Axial slice 95 of 128 of a chest CT (slice 1 is the lowest), reconstructed with the STANDARD kernel at 120 kVp; 2.50 mm slice thickness and 400 mm image width.
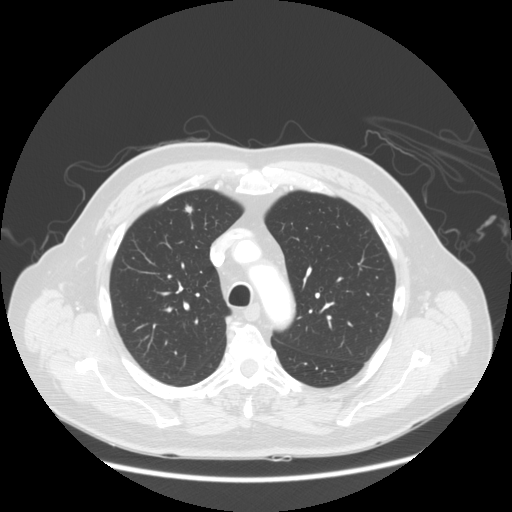
Pulmonary nodule at left=184, top=204, right=193, bottom=214 (box = the union of the readers' outlines on this slice), outlined by all four readers; longest diameter on this slice 7.0–8.4 mm across the four outlines. The readers' ratings, as ranges where they differ, for the whole nodule: texture 5/5 (solid) from all four readers; margin 4/5 from all four readers; sphericity from 3/5 (ovoid) to 4/5 across the four readers; calcification absent from all four readers; internal structure soft tissue from all four readers; subtlety rated between 4 and 5 out of 5 by the four readers; malignancy likelihood 3–4/5 (the readers disagree). Scale key (1–5): texture non-solid→solid, margin indistinct→circumscribed, sphericity linear→round, subtlety extremely subtle→obvious, malignancy likelihood highly unlikely→highly suspicious of cancer. Box edges are in pixels from the top-left corner of the image.